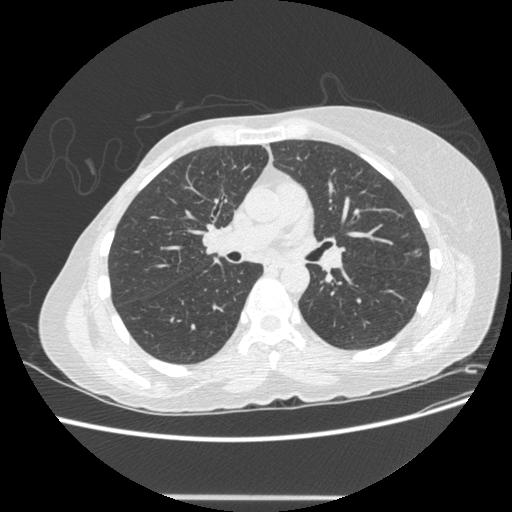
Chest CT, axial plane, 120 kVp, kernel STANDARD. Slice 262/500 from the bottom of the scan; thickness 1.25 mm; image width 360 mm.
Pulmonary nodule, outlined by all four readers. Box on this slice left=412, top=248, right=422, bottom=257, the union of the readers' outlines on this slice; longest diameter on this slice 4.8 mm on average over the four outlines (2.5–7.5 mm). Ratings, by the readers' most common answer with dissent counted, for the whole nodule: texture split among the readers: 1/5 (non-solid) (one), 2/5 (one), 4/5 (one), 5/5 (solid) (one); margin split among the readers: 1/5 (indistinct) (one), 2/5 (one), 4/5 (one), 5/5 (circumscribed) (one); sphericity 5/5 (round) by two of four readers; the rest gave 3/5 (ovoid) (one), 4/5 (one); calcification absent from all four readers; internal structure soft tissue, all four readers agreeing; subtlety 5/5 by two of four readers; the rest gave 3/5 (one), 4/5 (one); malignancy likelihood 4/5 by two of four readers; the rest gave 3/5 (one), 5/5 (one). Scale key (1–5): texture non-solid→solid, margin indistinct→circumscribed, sphericity linear→round, subtlety extremely subtle→obvious, malignancy likelihood highly unlikely→highly suspicious of cancer. Box edges are in pixels from the top-left corner of the image.